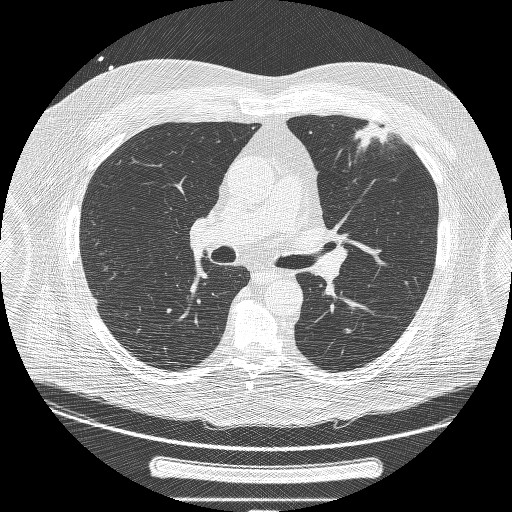
Axial chest CT slice 134 of 239 (counted from the lowest slice); tube voltage 120 kVp, convolution kernel BONE; slices 1.25 mm thick, image width 407 mm.
Pulmonary nodule, outlined by two of the four readers. Box on this slice left=354, top=121, right=392, bottom=151, the union of the readers' outlines on this slice; longest diameter on this slice 30.1 mm on average over the two outlines (27.8–32.4 mm). Ratings, by the readers' most common answer with dissent counted, for the whole nodule: texture split among the readers: 3/5 (part-solid) (one), 5/5 (solid) (one); margin split among the readers: 1/5 (indistinct) (one), 3/5 (one); sphericity split among the readers: 1/5 (linear) (one), 3/5 (ovoid) (one); calcification absent, both readers agreeing; internal structure soft tissue, both readers agreeing; subtlety 5/5, both readers agreeing; malignancy likelihood 5/5, both readers agreeing. Scale key (1–5): texture non-solid→solid, margin indistinct→circumscribed, sphericity linear→round, subtlety extremely subtle→obvious, malignancy likelihood highly unlikely→highly suspicious of cancer. Box edges are in pixels from the top-left corner of the image.